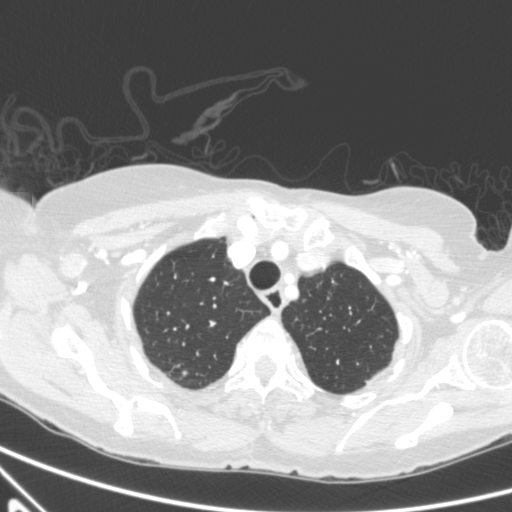
Axial slice 516 of 590 of a chest CT (slice 1 is the lowest), reconstructed with the B kernel at 120 kVp; 0.90 mm slice thickness and 321 mm image width.
Pulmonary nodule, outlined by three of the four readers. Box on this slice left=180, top=370, right=188, bottom=377, the union of the readers' outlines on this slice; longest diameter on this slice 4.5 mm on average over the three outlines (4.0–5.2 mm). Ratings, by the readers' most common answer with dissent counted, for the whole nodule: texture 4/5 by two of three readers; the rest gave 5/5 (solid) (one); margin split among the readers: 3/5 (one), 4/5 (one), 5/5 (circumscribed) (one); sphericity split among the readers: 3/5 (ovoid) (one), 4/5 (one), 5/5 (round) (one); calcification absent from all three readers; internal structure soft tissue, all three readers agreeing; subtlety 3/5, all three readers agreeing; most readers (two of three) put malignancy likelihood at 3/5, others 2/5 (one). Scale key (1–5): texture non-solid→solid, margin indistinct→circumscribed, sphericity linear→round, subtlety extremely subtle→obvious, malignancy likelihood highly unlikely→highly suspicious of cancer. Box edges are in pixels from the top-left corner of the image.